Axial chest CT slice 475 of 519 (counted from the lowest slice); tube voltage 120 kVp, convolution kernel STANDARD; slices 1.25 mm thick, image width 330 mm.
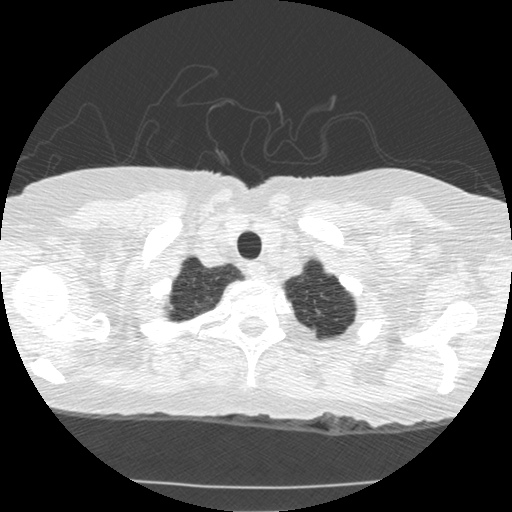
Pulmonary nodule, outlined by two of the four readers. Box on this slice left=316, top=310, right=321, bottom=314, the union of the readers' outlines on this slice; longest diameter on this slice 2.9 mm on average over the two outlines (2.3–3.5 mm). Ratings, by the readers' most common answer with dissent counted, for the whole nodule: texture 5/5 (solid), both readers agreeing; margin split among the readers: 4/5 (one), 5/5 (circumscribed) (one); sphericity 4/5, both readers agreeing; calcification absent, both readers agreeing; internal structure soft tissue from both readers; subtlety 5/5, both readers agreeing; malignancy likelihood split among the readers: 2/5 (one), 3/5 (one). Scale key (1–5): texture non-solid→solid, margin indistinct→circumscribed, sphericity linear→round, subtlety extremely subtle→obvious, malignancy likelihood highly unlikely→highly suspicious of cancer. Box edges are in pixels from the top-left corner of the image.